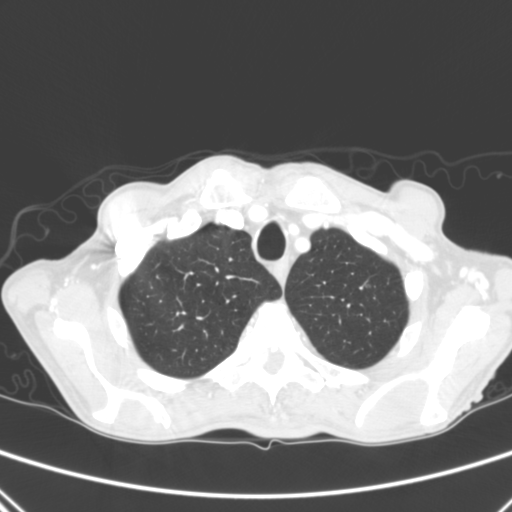
Axial slice 248 of 290 of a chest CT (slice 1 is the lowest), reconstructed with the B kernel at 120 kVp; 2.00 mm slice thickness and 327 mm image width.
Pulmonary nodule, outlined by one of the four readers. Box on this slice left=365, top=284, right=371, bottom=288, that reader's outline on this slice; longest diameter on this slice 4.6 mm. That reader's ratings, for the whole nodule: texture 5/5 (solid); margin 5/5 (circumscribed); sphericity 5/5 (round); calcification absent; internal structure soft tissue; subtlety 5/5; malignancy likelihood 3/5. Scale key (1–5): texture non-solid→solid, margin indistinct→circumscribed, sphericity linear→round, subtlety extremely subtle→obvious, malignancy likelihood highly unlikely→highly suspicious of cancer. Box edges are in pixels from the top-left corner of the image.